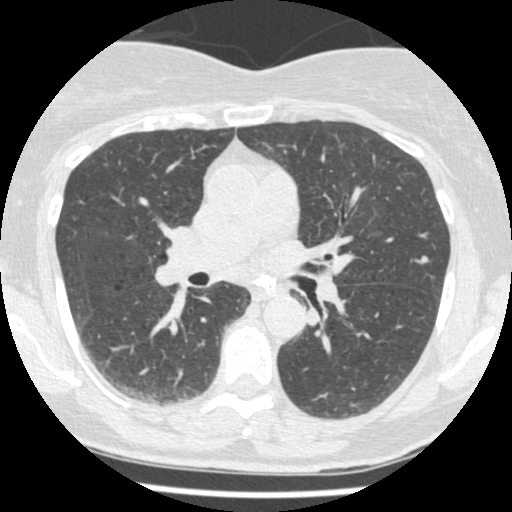
Axial slice 281 of 465 of a chest CT (slice 1 is the lowest), reconstructed with the STANDARD kernel at 120 kVp; 1.25 mm slice thickness and 300 mm image width.
Pulmonary nodule, outlined by all four readers. Box on this slice left=420, top=255, right=429, bottom=264, the union of the readers' outlines on this slice; longest diameter on this slice 5.4 mm on average over the four outlines (4.6–5.9 mm). The readers' prevailing ratings and who disagreed, for the whole nodule: texture 5/5 (solid), all four readers agreeing; margin split among the readers: 4/5 (two), 5/5 (circumscribed) (two); most readers (three of four) put sphericity at 4/5, others 3/5 (ovoid) (one); calcification absent from all four readers; internal structure soft tissue, all four readers agreeing; subtlety 3/5 by two of four readers; the rest gave 2/5 (one), 4/5 (one); malignancy likelihood 3/5 by three of four readers; the rest gave 2/5 (one). Scale key (1–5): texture non-solid→solid, margin indistinct→circumscribed, sphericity linear→round, subtlety extremely subtle→obvious, malignancy likelihood highly unlikely→highly suspicious of cancer. Box edges are in pixels from the top-left corner of the image.